One axial slice (155 of 238, counting up from the lowest) of a chest CT acquired at 120 kVp with the STANDARD kernel; the image is 340 mm wide and the slice is 1.25 mm thick.
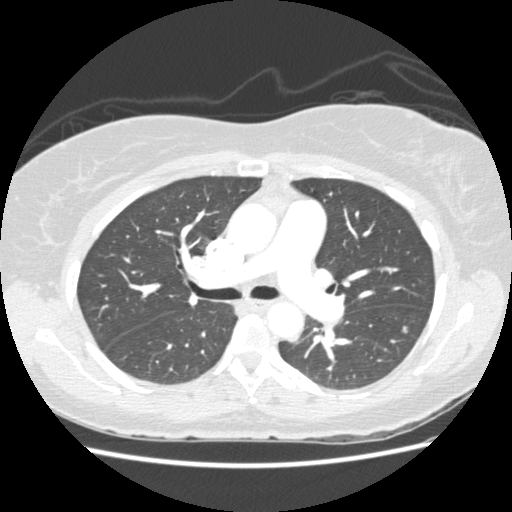
Pulmonary nodule, outlined by one of the four readers. Box on this slice left=402, top=326, right=408, bottom=333, that reader's outline on this slice; longest diameter on this slice 5.7 mm. Ratings by that reader, for the whole nodule: texture 5/5 (solid); margin 4/5; sphericity 4/5; calcification absent; internal structure soft tissue; subtlety 2/5; malignancy likelihood 2/5. Scale key (1–5): texture non-solid→solid, margin indistinct→circumscribed, sphericity linear→round, subtlety extremely subtle→obvious, malignancy likelihood highly unlikely→highly suspicious of cancer. Box edges are in pixels from the top-left corner of the image.